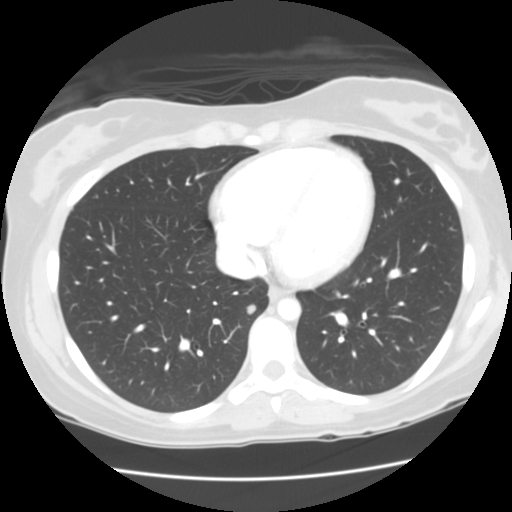
Axial chest CT slice 65 of 133 (counted from the lowest slice); tube voltage 120 kVp, convolution kernel STANDARD; slices 2.50 mm thick, image width 320 mm.
Pulmonary nodule at left=245, top=304, right=257, bottom=314 (box = the union of the readers' outlines on this slice), outlined by all four readers; the four outlines give a longest diameter on this slice between 7.1 and 7.7 mm. The readers' ratings, as ranges where they differ, for the whole nodule: texture 5/5 (solid), all four readers agreeing; margin from 4/5 to 5/5 (circumscribed) across the four readers; sphericity from 3/5 (ovoid) to 5/5 (round) across the four readers; calcification absent, all four readers agreeing; internal structure soft tissue from all four readers; subtlety 3–5/5 (the readers disagree); malignancy likelihood 2–4/5 (the readers disagree). Scale key (1–5): texture non-solid→solid, margin indistinct→circumscribed, sphericity linear→round, subtlety extremely subtle→obvious, malignancy likelihood highly unlikely→highly suspicious of cancer. Box edges are in pixels from the top-left corner of the image.